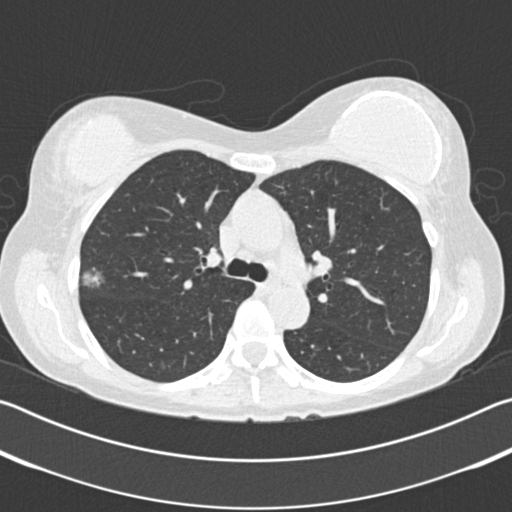
Slice 124/183 of a chest CT, counting up from the lowest; image width 340 mm, slice thickness 2.00 mm. Pulmonary nodule outlined by three of the four readers, one of them on this slice; box left=80, top=265, right=104, bottom=289 (the one reader's outline on this slice); longest diameter on this slice 16.4 mm. Median ratings and the readers' spread, for the whole nodule: median texture 4/5 (readers ranged 3/5 (part-solid) to 5/5 (solid)); margin 3/5 at the median of three readers, spread 2/5 to 5/5 (circumscribed); median sphericity 5/5 (round) (readers ranged 4/5 to 5/5 (round)); calcification: absent (two), solid calcification (one); internal structure soft tissue from all three readers; subtlety 5/5 at the median of three readers, spread 2–5; median malignancy likelihood 3/5 (readers ranged 1–5). Scale key (1–5): texture non-solid→solid, margin indistinct→circumscribed, sphericity linear→round, subtlety extremely subtle→obvious, malignancy likelihood highly unlikely→highly suspicious of cancer. Box edges are in pixels from the top-left corner of the image.
Acquired at 120 kVp and reconstructed with the B30f kernel.